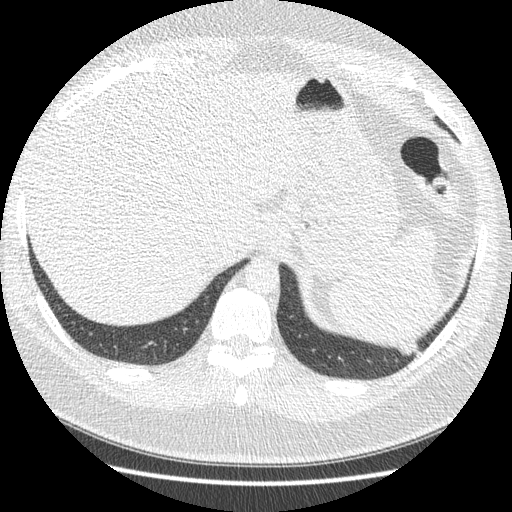
Axial slice 35 of 421 of a chest CT (slice 1 is the lowest), reconstructed with the STANDARD kernel at 120 kVp; 1.25 mm slice thickness and 360 mm image width.
Pulmonary nodule outlined four times (the source holds four more outlines, not used); box left=397, top=341, right=423, bottom=359 (the union of the readers' outlines on this slice); median longest diameter on this slice 14.5 mm (readers' outlines 13.5–18.4 mm). Ratings, median across the readers with their spread, for the whole nodule: texture 5/5 (solid) at the median of four readers, spread 4/5 to 5/5 (solid); margin 4/5 at the median of four readers, spread 3/5 to 4/5; median sphericity 2.5/5 (readers ranged 2/5 to 4/5); calcification absent from all four readers; internal structure soft tissue, all four readers agreeing; median subtlety 5/5 (readers ranged 4–5); median malignancy likelihood 3.5/5 (readers ranged 2–5). Scale key (1–5): texture non-solid→solid, margin indistinct→circumscribed, sphericity linear→round, subtlety extremely subtle→obvious, malignancy likelihood highly unlikely→highly suspicious of cancer. Box edges are in pixels from the top-left corner of the image.